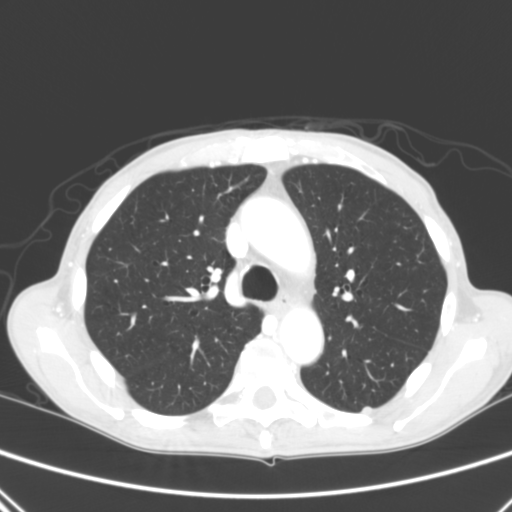
Slice 199/290 of a chest CT, counting up from the lowest; image width 327 mm, slice thickness 2.00 mm. Pulmonary nodule at left=363, top=408, right=372, bottom=414 (box = that reader's outline on this slice), outlined by one of the four readers; longest diameter on this slice 6.3 mm. Ratings by that reader, for the whole nodule: texture 5/5 (solid); margin 5/5 (circumscribed); sphericity 5/5 (round); calcification absent; internal structure soft tissue; subtlety 5/5; malignancy likelihood 3/5. Scale key (1–5): texture non-solid→solid, margin indistinct→circumscribed, sphericity linear→round, subtlety extremely subtle→obvious, malignancy likelihood highly unlikely→highly suspicious of cancer. Box edges are in pixels from the top-left corner of the image.
Tube voltage 120 kVp; convolution kernel B.